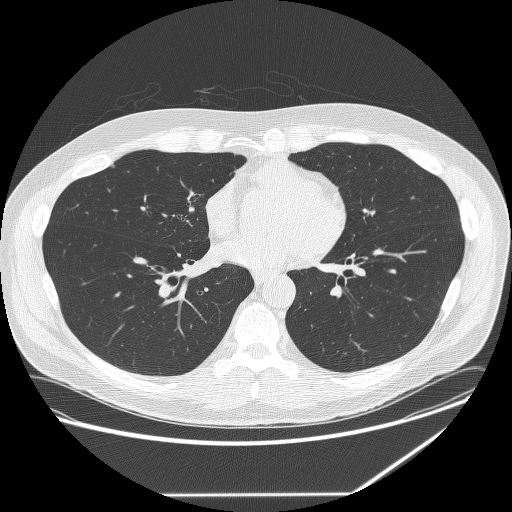
Axial chest CT slice 129 of 291 (counted from the lowest slice); 1.25 mm thick, image width 420 mm. Pulmonary nodule outlined by all four readers, three of them on this slice; box left=111, top=164, right=115, bottom=168 (the union of the readers' outlines on this slice); the three outlines give a longest diameter on this slice between 3.5 and 3.7 mm. The readers' ratings, as ranges where they differ, for the whole nodule: texture 5/5 (solid) from all four readers; margin from 4/5 to 5/5 (circumscribed) across the four readers; sphericity from 3/5 (ovoid) to 5/5 (round) across the four readers; calcification absent from all four readers; internal structure soft tissue, all four readers agreeing; subtlety rated between 2 and 4 out of 5 by the four readers; malignancy likelihood rated between 1 and 3 out of 5 by the four readers. Scale key (1–5): texture non-solid→solid, margin indistinct→circumscribed, sphericity linear→round, subtlety extremely subtle→obvious, malignancy likelihood highly unlikely→highly suspicious of cancer. Box edges are in pixels from the top-left corner of the image.
Tube voltage 120 kVp; convolution kernel BONE.